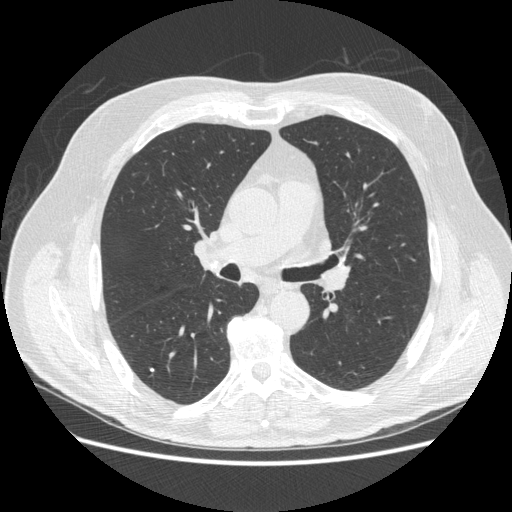
Axial chest CT slice 291 of 503 (counted from the lowest slice); 1.25 mm thick, image width 380 mm. Pulmonary nodule, outlined by two of the four readers. Box on this slice left=149, top=367, right=155, bottom=372, the union of the readers' outlines on this slice; median longest diameter on this slice 4.0 mm (readers' outlines 2.7–5.2 mm). Median ratings and the readers' spread, for the whole nodule: texture 5/5 (solid), both readers agreeing; margin 5/5 (circumscribed) from both readers; median sphericity 4.5/5 (readers ranged 4/5 to 5/5 (round)); calcification solid calcification from both readers; internal structure soft tissue, both readers agreeing; subtlety 4/5, both readers agreeing; malignancy likelihood 1/5 from both readers. Scale key (1–5): texture non-solid→solid, margin indistinct→circumscribed, sphericity linear→round, subtlety extremely subtle→obvious, malignancy likelihood highly unlikely→highly suspicious of cancer. Box edges are in pixels from the top-left corner of the image.
Acquired at 120 kVp and reconstructed with the STANDARD kernel.